Chest CT, axial plane, 120 kVp, kernel B. Slice 210/315 from the bottom of the scan; thickness 2.00 mm; image width 425 mm.
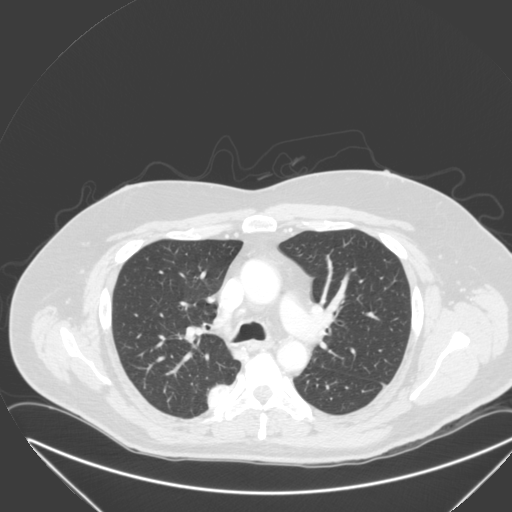
Pulmonary nodule at left=209, top=386, right=228, bottom=407 (box = that reader's outline on this slice), outlined by one of the four readers; longest diameter on this slice 23.5 mm. Ratings by that reader, for the whole nodule: texture 5/5 (solid); margin 4/5; sphericity 2/5; calcification absent; internal structure soft tissue; subtlety 5/5; malignancy likelihood 4/5. Scale key (1–5): texture non-solid→solid, margin indistinct→circumscribed, sphericity linear→round, subtlety extremely subtle→obvious, malignancy likelihood highly unlikely→highly suspicious of cancer. Box edges are in pixels from the top-left corner of the image.